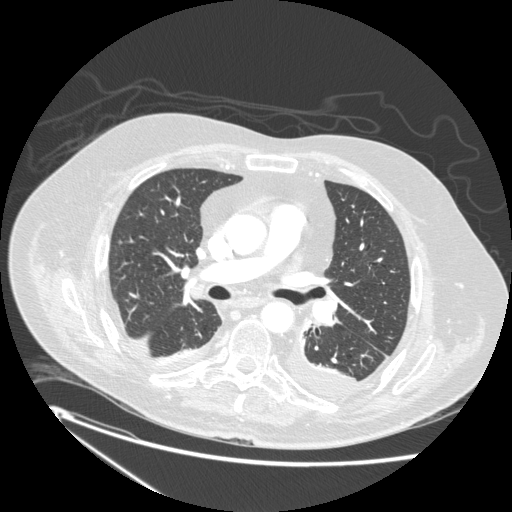
Chest CT, axial plane, 120 kVp, kernel STANDARD. Slice 136/238 from the bottom of the scan; thickness 1.25 mm; image width 400 mm.
No nodule of 3 mm or larger was outlined by any of the four readers on this slice.